Chest CT, axial plane, 120 kVp, kernel STANDARD. Slice 346/481 from the bottom of the scan; thickness 1.25 mm; image width 360 mm.
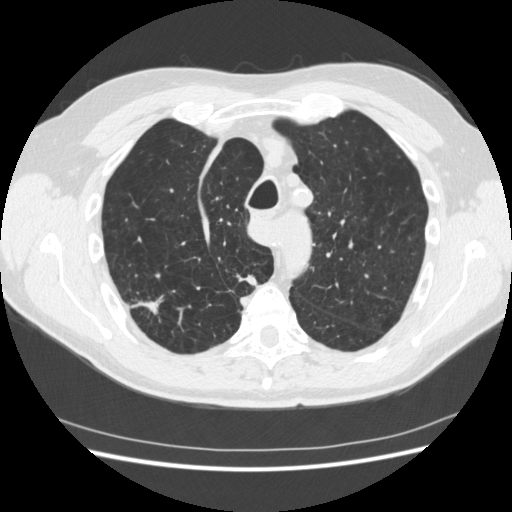
Two pulmonary nodules on this slice, listed from the image's left to its right. (1) Pulmonary nodule at left=131, top=293, right=167, bottom=316 (box = the union of the readers' outlines on this slice), outlined by all four readers; median longest diameter on this slice 22.3 mm (readers' outlines 11.5–27.2 mm). Ratings, median across the readers with their spread, for the whole nodule: texture 5/5 (solid) at the median of four readers, spread 4/5 to 5/5 (solid); margin 2.5/5 at the median of four readers, spread 1/5 (indistinct) to 4/5; median sphericity 3.5/5 (readers ranged 2/5 to 5/5 (round)); calcification absent, all four readers agreeing; internal structure soft tissue from all four readers; subtlety 5/5, all four readers agreeing; median malignancy likelihood 5/5 (readers ranged 4–5). (2) Pulmonary nodule outlined by three of the four readers; box left=236, top=274, right=258, bottom=286 (the union of the readers' outlines on this slice); longest diameter on this slice 11.3 mm on average over the three outlines (7.5–16.7 mm). The readers' prevailing ratings and who disagreed, for the whole nodule: texture 5/5 (solid) from all three readers; margin 4/5 by two of three readers; the rest gave 1/5 (indistinct) (one); most readers (two of three) put sphericity at 3/5 (ovoid), others 2/5 (one); calcification absent from all three readers; internal structure soft tissue from all three readers; subtlety 5/5 by two of three readers; the rest gave 4/5 (one); malignancy likelihood 5/5 by two of three readers; the rest gave 3/5 (one). Scale key (1–5): texture non-solid→solid, margin indistinct→circumscribed, sphericity linear→round, subtlety extremely subtle→obvious, malignancy likelihood highly unlikely→highly suspicious of cancer. Box edges are in pixels from the top-left corner of the image.